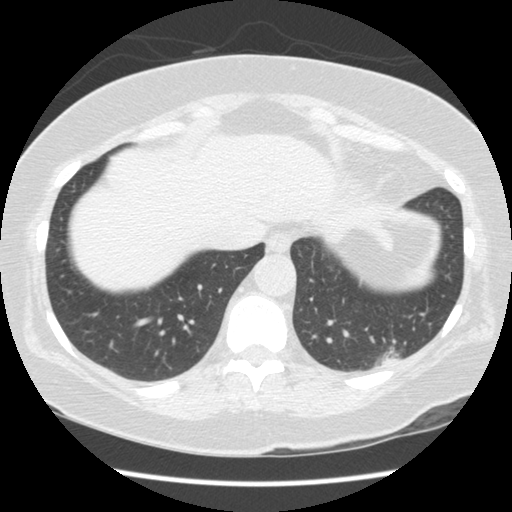
Axial chest CT slice 38 of 154 (counted from the lowest slice); 2.50 mm thick, image width 330 mm. Pulmonary nodule at left=374, top=347, right=400, bottom=367 (box = that reader's outline on this slice), outlined by one of the four readers; longest diameter on this slice 18.2 mm. Ratings by that reader, for the whole nodule: texture 3/5 (part-solid); margin 3/5; sphericity 4/5; calcification absent; internal structure soft tissue; subtlety 4/5; malignancy likelihood 1/5. Scale key (1–5): texture non-solid→solid, margin indistinct→circumscribed, sphericity linear→round, subtlety extremely subtle→obvious, malignancy likelihood highly unlikely→highly suspicious of cancer. Box edges are in pixels from the top-left corner of the image.
Scan settings: 120 kVp, STANDARD reconstruction kernel.